Chest CT, axial plane, 120 kVp, kernel BONE. Slice 73/250 from the bottom of the scan; thickness 1.25 mm; image width 300 mm.
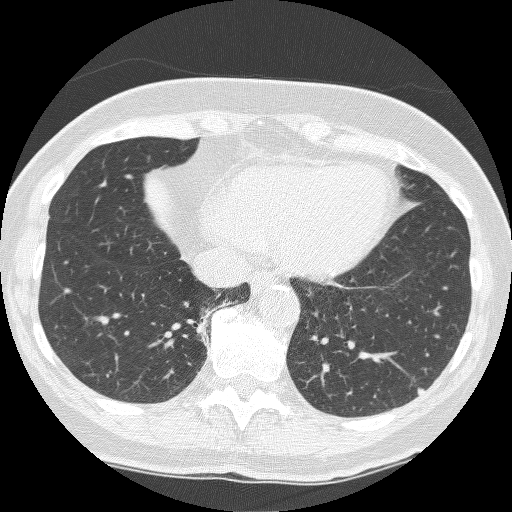
Pulmonary nodule outlined by three of the four readers; box left=415, top=385, right=427, bottom=396 (the union of the readers' outlines on this slice); longest diameter on this slice 6.2 mm on average over the three outlines (5.0–7.6 mm). Ratings, by the readers' most common answer with dissent counted, for the whole nodule: texture 5/5 (solid) by two of three readers; the rest gave 4/5 (one); margin 4/5 by two of three readers; the rest gave 5/5 (circumscribed) (one); sphericity 3/5 (ovoid) by two of three readers; the rest gave 4/5 (one); calcification absent from all three readers; internal structure soft tissue from all three readers; subtlety 5/5 by two of three readers; the rest gave 4/5 (one); malignancy likelihood 4/5 by two of three readers; the rest gave 3/5 (one). Scale key (1–5): texture non-solid→solid, margin indistinct→circumscribed, sphericity linear→round, subtlety extremely subtle→obvious, malignancy likelihood highly unlikely→highly suspicious of cancer. Box edges are in pixels from the top-left corner of the image.